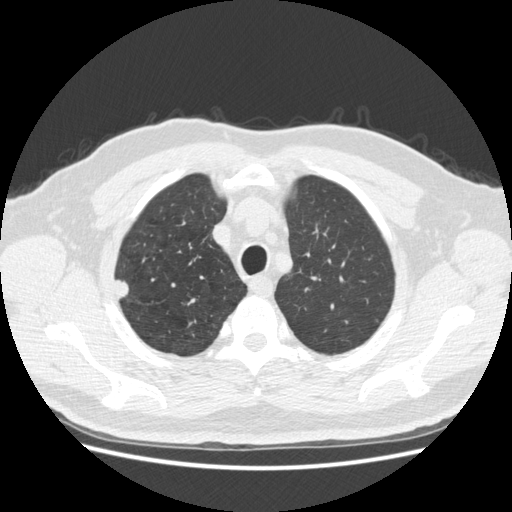
Axial chest CT slice 381 of 465 (counted from the lowest slice); 1.25 mm thick, image width 360 mm. Pulmonary nodule, outlined by all four readers. Box on this slice left=113, top=279, right=130, bottom=301, the union of the readers' outlines on this slice; longest diameter on this slice 12.3–16.2 mm across the four outlines. The readers' ratings, as ranges where they differ, for the whole nodule: texture 5/5 (solid), all four readers agreeing; margin from 4/5 to 5/5 (circumscribed) across the four readers; sphericity from 3/5 (ovoid) to 5/5 (round) across the four readers; calcification absent, all four readers agreeing; internal structure soft tissue from all four readers; subtlety from 4/5 to 5/5 across the four readers; malignancy likelihood from 2/5 to 5/5 across the four readers. Scale key (1–5): texture non-solid→solid, margin indistinct→circumscribed, sphericity linear→round, subtlety extremely subtle→obvious, malignancy likelihood highly unlikely→highly suspicious of cancer. Box edges are in pixels from the top-left corner of the image.
Tube voltage 120 kVp; convolution kernel STANDARD.